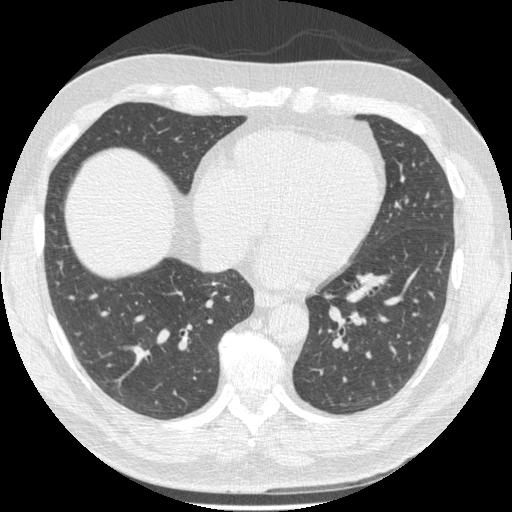
Axial chest CT slice 219 of 557 (counted from the lowest slice); tube voltage 120 kVp, convolution kernel STANDARD; slices 1.25 mm thick, image width 360 mm.
Pulmonary nodule outlined by all four readers; box left=180, top=336, right=188, bottom=341 (the union of the readers' outlines on this slice); median longest diameter on this slice 3.6 mm (readers' outlines 2.5–5.8 mm). Median ratings and the readers' spread, for the whole nodule: texture 5/5 (solid) from all four readers; margin 5/5 (circumscribed), all four readers agreeing; median sphericity 4.5/5 (readers ranged 3/5 (ovoid) to 5/5 (round)); calcification: solid calcification (three), absent (one); internal structure soft tissue from all four readers; median subtlety 3.5/5 (readers ranged 3–5); malignancy likelihood 1/5 at the median of four readers, spread 1–2. Scale key (1–5): texture non-solid→solid, margin indistinct→circumscribed, sphericity linear→round, subtlety extremely subtle→obvious, malignancy likelihood highly unlikely→highly suspicious of cancer. Box edges are in pixels from the top-left corner of the image.